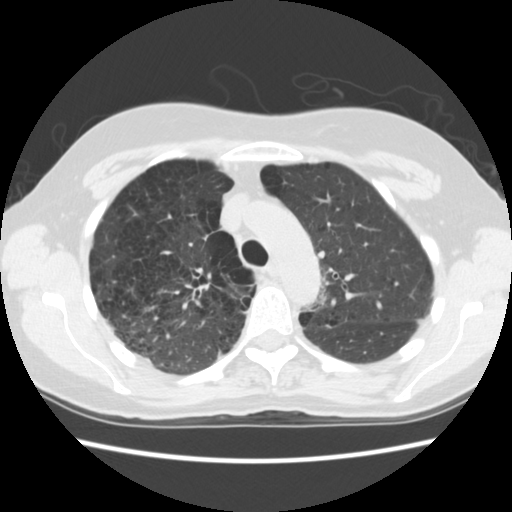
Axial slice 109 of 156 of a chest CT (slice 1 is the lowest), reconstructed with the STANDARD kernel at 120 kVp; 2.50 mm slice thickness and 330 mm image width.
The readers outlined no nodule of 3 mm or more on this slice.